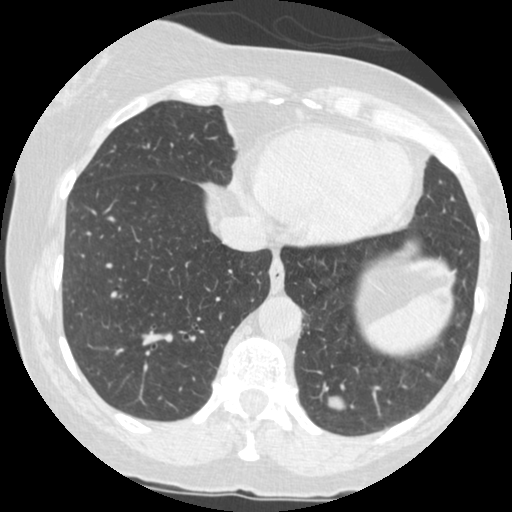
Axial slice 126 of 484 of a chest CT (slice 1 is the lowest), reconstructed with the STANDARD kernel at 120 kVp; 1.25 mm slice thickness and 300 mm image width.
Pulmonary nodule outlined by all four readers; box left=326, top=395, right=346, bottom=413 (the union of the readers' outlines on this slice); longest diameter on this slice 12.2 mm on average over the four outlines (10.6–13.7 mm). The readers' prevailing ratings and who disagreed, for the whole nodule: texture 5/5 (solid), all four readers agreeing; margin 5/5 (circumscribed) from all four readers; sphericity 4/5 by two of four readers; the rest gave 3/5 (ovoid) (one), 5/5 (round) (one); calcification absent from all four readers; internal structure soft tissue from all four readers; subtlety 5/5 from all four readers; malignancy likelihood 5/5 by two of four readers; the rest gave 2/5 (one), 3/5 (one). Scale key (1–5): texture non-solid→solid, margin indistinct→circumscribed, sphericity linear→round, subtlety extremely subtle→obvious, malignancy likelihood highly unlikely→highly suspicious of cancer. Box edges are in pixels from the top-left corner of the image.